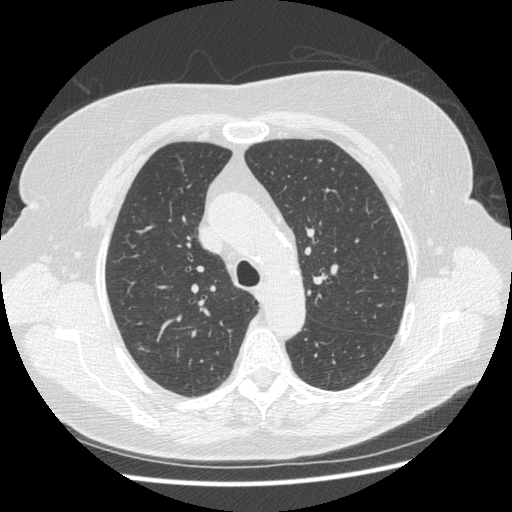
Axial chest CT slice 303 of 413 (counted from the lowest slice); 1.25 mm thick, image width 360 mm. Pulmonary nodule at left=138, top=347, right=146, bottom=351 (box = the union of the readers' outlines on this slice), outlined by three of the four readers; longest diameter on this slice 4.7 mm on average over the three outlines (3.8–6.0 mm). The readers' prevailing ratings and who disagreed, for the whole nodule: texture split among the readers: 2/5 (one), 3/5 (part-solid) (one), 5/5 (solid) (one); margin split among the readers: 1/5 (indistinct) (one), 2/5 (one), 4/5 (one); most readers (two of three) put sphericity at 4/5, others 3/5 (ovoid) (one); calcification absent, all three readers agreeing; internal structure soft tissue from all three readers; subtlety 4/5 by two of three readers; the rest gave 5/5 (one); malignancy likelihood 4/5 from all three readers. Scale key (1–5): texture non-solid→solid, margin indistinct→circumscribed, sphericity linear→round, subtlety extremely subtle→obvious, malignancy likelihood highly unlikely→highly suspicious of cancer. Box edges are in pixels from the top-left corner of the image.
Tube voltage 120 kVp; convolution kernel STANDARD.